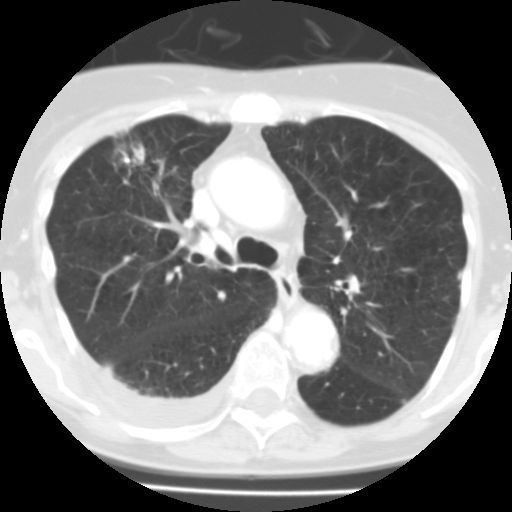
One axial slice (67 of 100, counting up from the lowest) of a chest CT acquired at 135 kVp with the FC01 kernel; the image is 276 mm wide and the slice is 3.00 mm thick.
Pulmonary nodule outlined by all four readers, three of them on this slice; box left=109, top=135, right=152, bottom=187 (the union of the readers' outlines on this slice); longest diameter on this slice 17.1 mm on average over the three outlines (9.7–28.6 mm). Ratings, by the readers' most common answer with dissent counted, for the whole nodule: most readers (three of four) put texture at 4/5, others 5/5 (solid) (one); margin 4/5 by two of four readers; the rest gave 1/5 (indistinct) (one), 2/5 (one); sphericity 3/5 (ovoid) by two of four readers; the rest gave 4/5 (one), 5/5 (round) (one); calcification absent from all four readers; internal structure soft tissue from all four readers; subtlety 5/5 from all four readers; malignancy likelihood split among the readers: 4/5 (two), 5/5 (two). Scale key (1–5): texture non-solid→solid, margin indistinct→circumscribed, sphericity linear→round, subtlety extremely subtle→obvious, malignancy likelihood highly unlikely→highly suspicious of cancer. Box edges are in pixels from the top-left corner of the image.